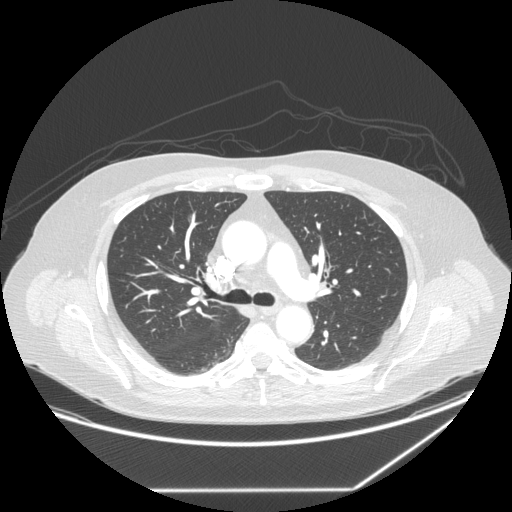
Axial chest CT slice 167 of 258 (counted from the lowest slice); tube voltage 120 kVp, convolution kernel STANDARD; slices 1.25 mm thick, image width 440 mm.
Pulmonary nodule at left=187, top=213, right=191, bottom=223 (box = the union of the readers' outlines on this slice), outlined by all four readers, two of them on this slice; longest diameter on this slice 7.9–8.2 mm across the two outlines. Ratings across the readers, for the whole nodule: texture 5/5 (solid) from all four readers; margin from 4/5 to 5/5 (circumscribed) across the four readers; sphericity from 3/5 (ovoid) to 5/5 (round) across the four readers; calcification absent, all four readers agreeing; internal structure soft tissue from all four readers; subtlety from 3/5 to 5/5 across the four readers; malignancy likelihood from 2/5 to 4/5 across the four readers. Scale key (1–5): texture non-solid→solid, margin indistinct→circumscribed, sphericity linear→round, subtlety extremely subtle→obvious, malignancy likelihood highly unlikely→highly suspicious of cancer. Box edges are in pixels from the top-left corner of the image.